Chest CT, axial plane, 120 kVp, kernel D. Slice 120/290 from the bottom of the scan; thickness 2.00 mm; image width 332 mm.
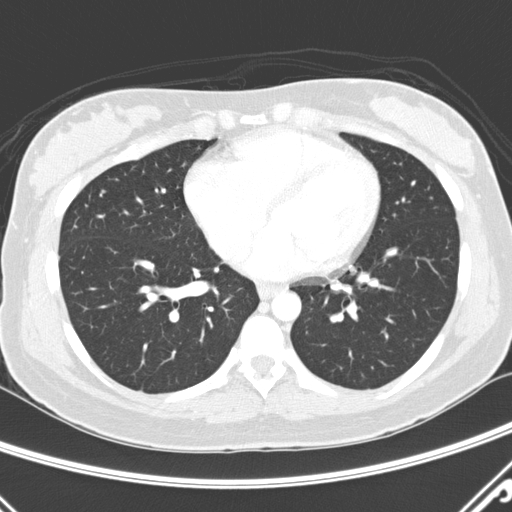
Pulmonary nodule, outlined by two of the four readers. Box on this slice left=100, top=189, right=106, bottom=194, the union of the readers' outlines on this slice; median longest diameter on this slice 4.1 mm (readers' outlines 3.5–4.7 mm). Ratings, median across the readers with their spread, for the whole nodule: texture 5/5 (solid) from both readers; margin 5/5 (circumscribed), both readers agreeing; median sphericity 4/5 (readers ranged 3/5 (ovoid) to 5/5 (round)); calcification absent from both readers; internal structure soft tissue, both readers agreeing; subtlety 4/5 at the median of two readers, spread 3–5; malignancy likelihood 2/5 at the median of two readers, spread 1–3. Scale key (1–5): texture non-solid→solid, margin indistinct→circumscribed, sphericity linear→round, subtlety extremely subtle→obvious, malignancy likelihood highly unlikely→highly suspicious of cancer. Box edges are in pixels from the top-left corner of the image.